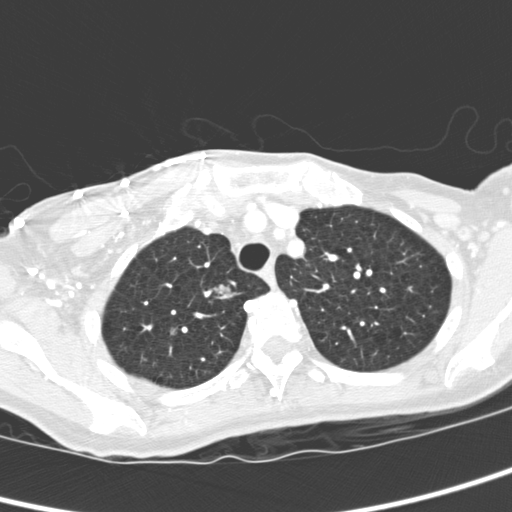
Slice 262/321 of a chest CT, counting up from the lowest; image width 285 mm, slice thickness 2.00 mm. Two pulmonary nodules on this slice, listed from the image's left to its right. (1) Pulmonary nodule outlined by all four readers, three of them on this slice; box left=169, top=326, right=178, bottom=337 (the union of the readers' outlines on this slice); median longest diameter on this slice 5.3 mm (readers' outlines 5.3–7.3 mm). Ratings, median across the readers with their spread, for the whole nodule: texture 5/5 (solid) from all four readers; median margin 5/5 (circumscribed) (readers ranged 4/5 to 5/5 (circumscribed)); median sphericity 4/5 (readers ranged 3/5 (ovoid) to 4/5); calcification absent, all four readers agreeing; internal structure soft tissue from all four readers; median subtlety 4.5/5 (readers ranged 4–5); malignancy likelihood 3.5/5 at the median of four readers, spread 3–5. (2) Pulmonary nodule, outlined by all four readers. Box on this slice left=213, top=284, right=233, bottom=298, the union of the readers' outlines on this slice; median longest diameter on this slice 10.5 mm (readers' outlines 9.5–11.5 mm). Ratings, median across the readers with their spread, for the whole nodule: texture 5/5 (solid) from all four readers; median margin 5/5 (circumscribed) (readers ranged 4/5 to 5/5 (circumscribed)); median sphericity 5/5 (round) (readers ranged 4/5 to 5/5 (round)); calcification absent from all four readers; internal structure soft tissue from all four readers; subtlety 5/5, all four readers agreeing; median malignancy likelihood 4.5/5 (readers ranged 3–5). Scale key (1–5): texture non-solid→solid, margin indistinct→circumscribed, sphericity linear→round, subtlety extremely subtle→obvious, malignancy likelihood highly unlikely→highly suspicious of cancer. Box edges are in pixels from the top-left corner of the image.
Tube voltage 120 kVp; convolution kernel D.